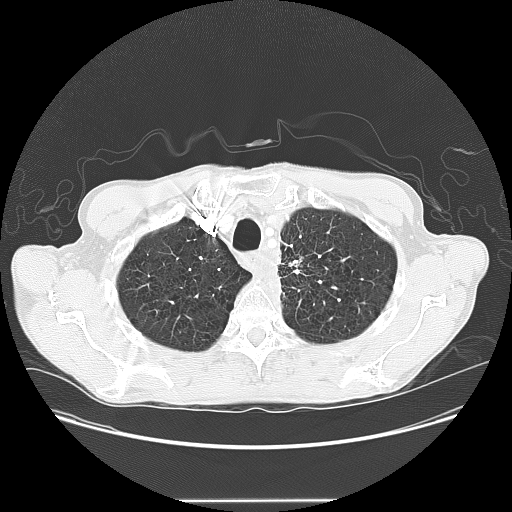
Slice 123/145 of a chest CT, counting up from the lowest; image width 400 mm, slice thickness 2.50 mm. Pulmonary nodule outlined by one of the four readers; box left=288, top=256, right=304, bottom=268 (that reader's outline on this slice); longest diameter on this slice 14.3 mm. Ratings by that reader, for the whole nodule: texture 5/5 (solid); margin 2/5; sphericity 5/5 (round); calcification absent; internal structure soft tissue; subtlety 4/5; malignancy likelihood 5/5. Scale key (1–5): texture non-solid→solid, margin indistinct→circumscribed, sphericity linear→round, subtlety extremely subtle→obvious, malignancy likelihood highly unlikely→highly suspicious of cancer. Box edges are in pixels from the top-left corner of the image.
Acquired at 120 kVp and reconstructed with the LUNG kernel.